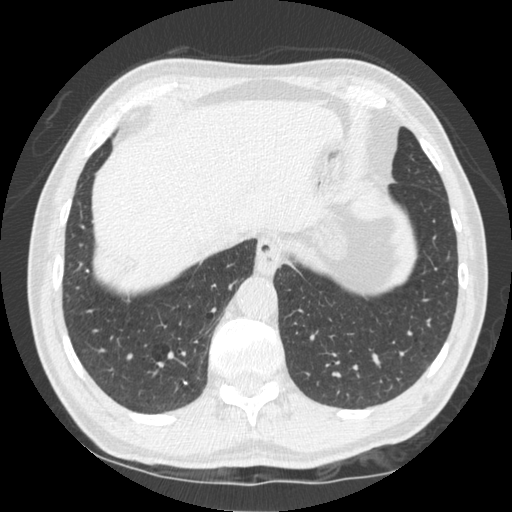
Axial slice 117 of 535 of a chest CT (slice 1 is the lowest), reconstructed with the STANDARD kernel at 120 kVp; 1.25 mm slice thickness and 340 mm image width.
Pulmonary nodule at left=79, top=225, right=85, bottom=229 (box = that reader's outline on this slice), outlined by one of the four readers; longest diameter on this slice 4.2 mm. Ratings by that reader, for the whole nodule: texture 5/5 (solid); margin 5/5 (circumscribed); sphericity 5/5 (round); calcification solid calcification; internal structure soft tissue; subtlety 5/5; malignancy likelihood 1/5. Scale key (1–5): texture non-solid→solid, margin indistinct→circumscribed, sphericity linear→round, subtlety extremely subtle→obvious, malignancy likelihood highly unlikely→highly suspicious of cancer. Box edges are in pixels from the top-left corner of the image.